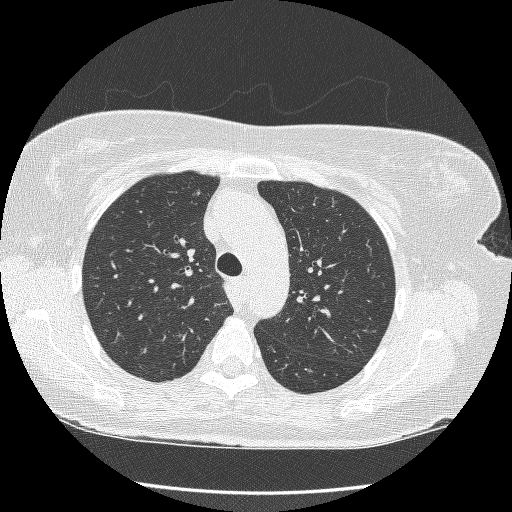
Chest CT, axial plane, 120 kVp, kernel BONE. Slice 180/246 from the bottom of the scan; thickness 1.25 mm; image width 316 mm.
The readers outlined no nodule of 3 mm or more on this slice.